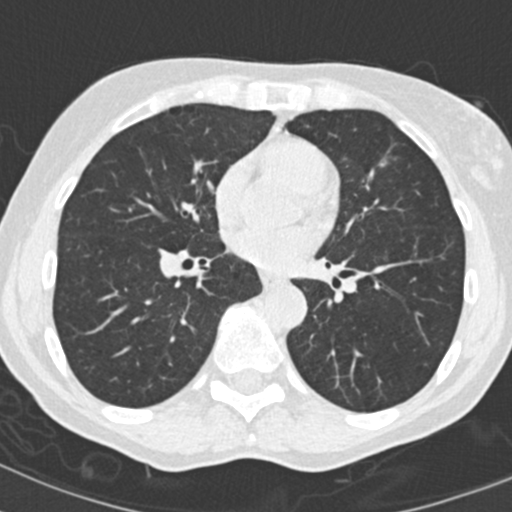
Slice 101/202 of a chest CT, counting up from the lowest; image width 290 mm, slice thickness 2.00 mm. Pulmonary nodule at left=378, top=159, right=387, bottom=168 (box = that reader's outline on this slice), outlined by one of the four readers; longest diameter on this slice 5.8 mm. That reader's ratings, for the whole nodule: texture 5/5 (solid); margin 5/5 (circumscribed); sphericity 4/5; calcification absent; internal structure soft tissue; subtlety 4/5; malignancy likelihood 2/5. Scale key (1–5): texture non-solid→solid, margin indistinct→circumscribed, sphericity linear→round, subtlety extremely subtle→obvious, malignancy likelihood highly unlikely→highly suspicious of cancer. Box edges are in pixels from the top-left corner of the image.
Acquired at 120 kVp and reconstructed with the B30f kernel.